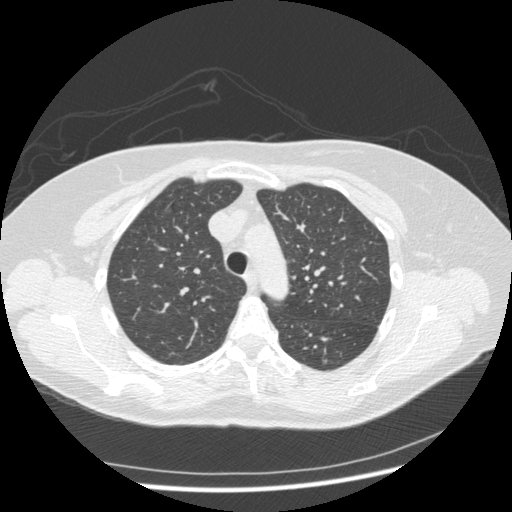
Chest CT, axial plane, 120 kVp, kernel STANDARD. Slice 326/436 from the bottom of the scan; thickness 1.25 mm; image width 360 mm.
Pulmonary nodule at left=161, top=206, right=172, bottom=214 (box = the union of the readers' outlines on this slice), outlined by all four readers, two of them on this slice; longest diameter on this slice 6.7 mm on average over the two outlines (5.0–8.5 mm). Ratings, by the readers' most common answer with dissent counted, for the whole nodule: texture 1/5 (non-solid) by three of four readers; the rest gave 3/5 (part-solid) (one); margin split among the readers: 1/5 (indistinct) (one), 2/5 (one), 3/5 (one), 4/5 (one); sphericity 3/5 (ovoid) by two of four readers; the rest gave 4/5 (one), 5/5 (round) (one); calcification absent from all four readers; internal structure soft tissue, all four readers agreeing; subtlety 1/5 by two of four readers; the rest gave 2/5 (one), 3/5 (one); most readers (three of four) put malignancy likelihood at 3/5, others 2/5 (one). Scale key (1–5): texture non-solid→solid, margin indistinct→circumscribed, sphericity linear→round, subtlety extremely subtle→obvious, malignancy likelihood highly unlikely→highly suspicious of cancer. Box edges are in pixels from the top-left corner of the image.